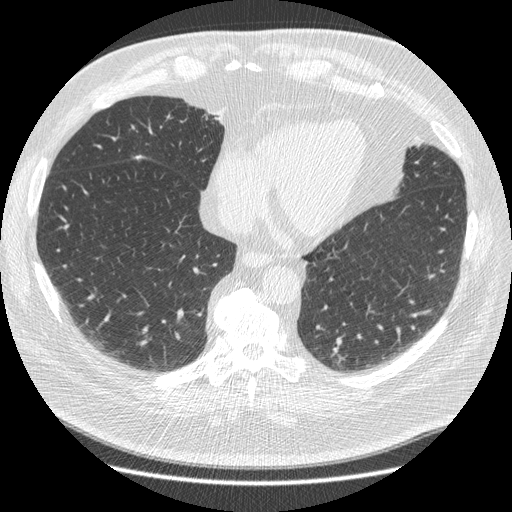
Axial chest CT slice 132 of 426 (counted from the lowest slice); tube voltage 120 kVp, convolution kernel STANDARD; slices 1.25 mm thick, image width 380 mm.
Pulmonary nodule, outlined by all four readers, two of them on this slice. Box on this slice left=134, top=155, right=142, bottom=159, the union of the readers' outlines on this slice; median longest diameter on this slice 5.5 mm (readers' outlines 5.4–5.7 mm). Median ratings and the readers' spread, for the whole nodule: texture 5/5 (solid), all four readers agreeing; margin 5/5 (circumscribed), all four readers agreeing; sphericity 4.5/5 at the median of four readers, spread 4/5 to 5/5 (round); calcification solid calcification from all four readers; internal structure soft tissue from all four readers; subtlety 5/5 from all four readers; malignancy likelihood 1/5, all four readers agreeing. Scale key (1–5): texture non-solid→solid, margin indistinct→circumscribed, sphericity linear→round, subtlety extremely subtle→obvious, malignancy likelihood highly unlikely→highly suspicious of cancer. Box edges are in pixels from the top-left corner of the image.